Axial slice 75 of 280 of a chest CT (slice 1 is the lowest), reconstructed with the D kernel at 140 kVp; 1.00 mm slice thickness and 410 mm image width.
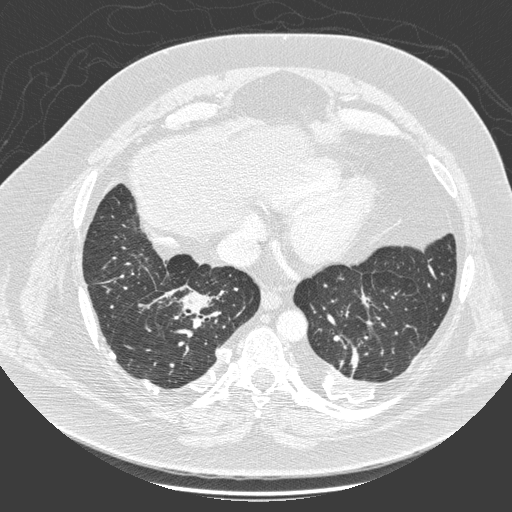
Pulmonary nodule at left=179, top=291, right=211, bottom=315 (box = that reader's outline on this slice), outlined by one of the four readers; longest diameter on this slice 25.8 mm. Ratings by that reader, for the whole nodule: texture 5/5 (solid); margin 4/5; sphericity 5/5 (round); calcification non-central calcification; internal structure soft tissue; subtlety 5/5; malignancy likelihood 5/5. Scale key (1–5): texture non-solid→solid, margin indistinct→circumscribed, sphericity linear→round, subtlety extremely subtle→obvious, malignancy likelihood highly unlikely→highly suspicious of cancer. Box edges are in pixels from the top-left corner of the image.